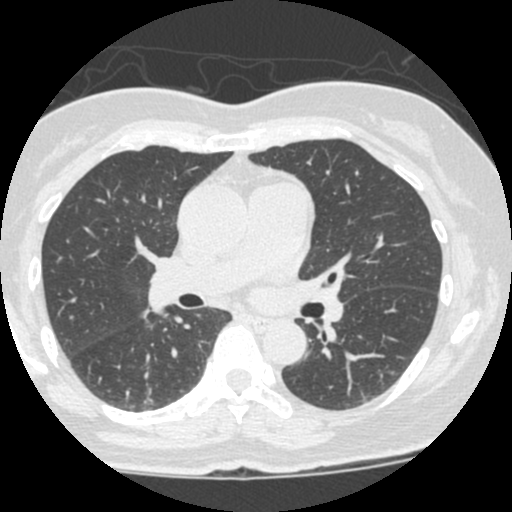
Axial chest CT slice 300 of 490 (counted from the lowest slice); 1.25 mm thick, image width 280 mm. Pulmonary nodule at left=143, top=400, right=147, bottom=403 (box = the one reader's outline on this slice), outlined by all four readers, one of them on this slice; longest diameter on this slice 2.4 mm. Median ratings and the readers' spread, for the whole nodule: texture 5/5 (solid) from all four readers; margin 4/5 at the median of four readers, spread 3/5 to 5/5 (circumscribed); sphericity 4/5 at the median of four readers, spread 3/5 (ovoid) to 5/5 (round); calcification absent from all four readers; internal structure soft tissue, all four readers agreeing; median subtlety 3.5/5 (readers ranged 3–4); malignancy likelihood 2.5/5 at the median of four readers, spread 2–3. Scale key (1–5): texture non-solid→solid, margin indistinct→circumscribed, sphericity linear→round, subtlety extremely subtle→obvious, malignancy likelihood highly unlikely→highly suspicious of cancer. Box edges are in pixels from the top-left corner of the image.
Acquired at 120 kVp and reconstructed with the STANDARD kernel.